Axial slice 271 of 392 of a chest CT (slice 1 is the lowest), reconstructed with the C kernel at 120 kVp; 1.50 mm slice thickness and 327 mm image width.
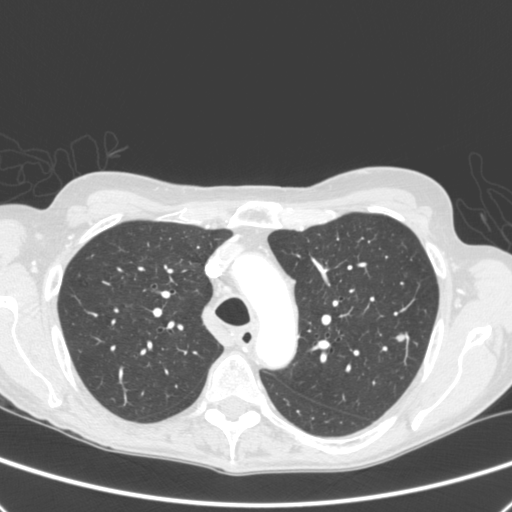
Pulmonary nodule outlined by all four readers; box left=396, top=333, right=405, bottom=342 (the union of the readers' outlines on this slice); the four outlines give a longest diameter on this slice between 6.1 and 6.4 mm. The readers' ratings, as ranges where they differ, for the whole nodule: texture 5/5 (solid) from all four readers; margin from 4/5 to 5/5 (circumscribed) across the four readers; sphericity from 4/5 to 5/5 (round) across the four readers; calcification absent, all four readers agreeing; internal structure soft tissue, all four readers agreeing; subtlety 2–5/5 (the readers disagree); malignancy likelihood rated between 2 and 4 out of 5 by the four readers. Scale key (1–5): texture non-solid→solid, margin indistinct→circumscribed, sphericity linear→round, subtlety extremely subtle→obvious, malignancy likelihood highly unlikely→highly suspicious of cancer. Box edges are in pixels from the top-left corner of the image.